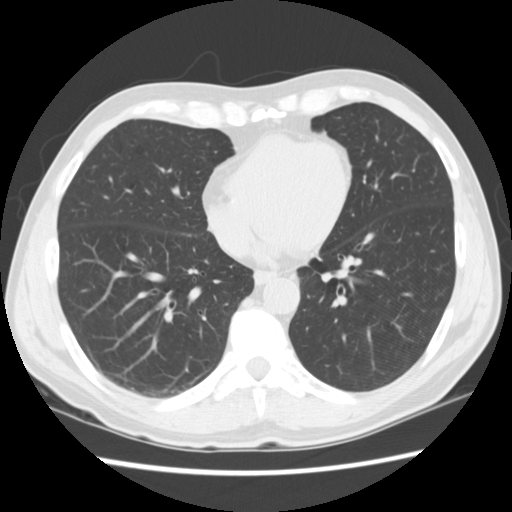
Axial slice 60 of 161 of a chest CT (slice 1 is the lowest), reconstructed with the STANDARD kernel at 120 kVp; 2.50 mm slice thickness and 340 mm image width.
No nodule of 3 mm or larger was outlined by any of the four readers on this slice.